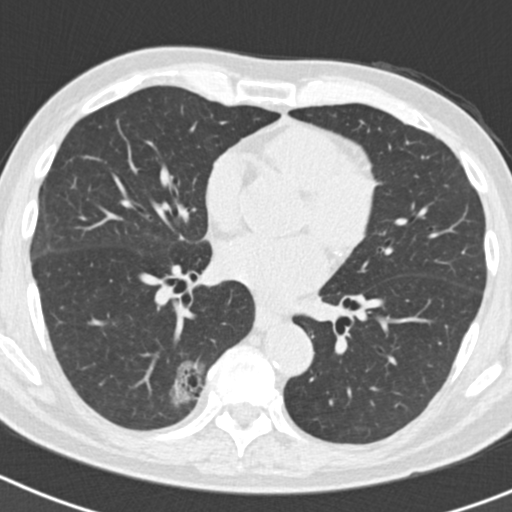
One axial slice (94 of 186, counting up from the lowest) of a chest CT acquired at 120 kVp with the B30f kernel; the image is 300 mm wide and the slice is 2.00 mm thick.
Pulmonary nodule at left=168, top=360, right=205, bottom=407 (box = that reader's outline on this slice), outlined by one of the four readers; longest diameter on this slice 30.9 mm. Ratings by that reader, for the whole nodule: texture 1/5 (non-solid); margin 2/5; sphericity 4/5; calcification absent; internal structure soft tissue; subtlety 5/5; malignancy likelihood 3/5. Scale key (1–5): texture non-solid→solid, margin indistinct→circumscribed, sphericity linear→round, subtlety extremely subtle→obvious, malignancy likelihood highly unlikely→highly suspicious of cancer. Box edges are in pixels from the top-left corner of the image.